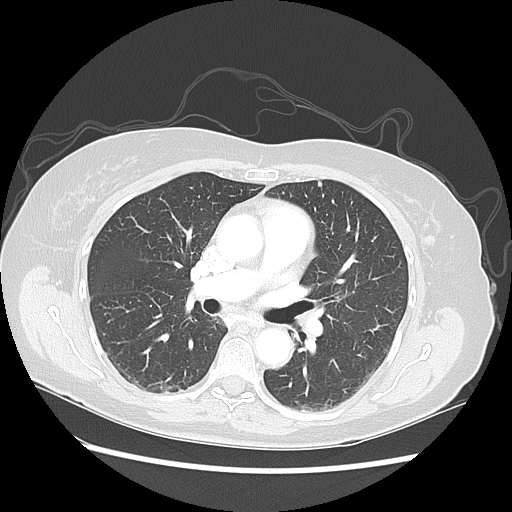
One axial slice (77 of 125, counting up from the lowest) of a chest CT acquired at 120 kVp with the LUNG kernel; the image is 360 mm wide and the slice is 2.50 mm thick.
Pulmonary nodule, outlined by two of the four readers. Box on this slice left=317, top=181, right=322, bottom=187, the union of the readers' outlines on this slice; longest diameter on this slice 5.1 mm on average over the two outlines (5.1 mm). The readers' prevailing ratings and who disagreed, for the whole nodule: texture 5/5 (solid), both readers agreeing; margin 5/5 (circumscribed), both readers agreeing; sphericity split among the readers: 3/5 (ovoid) (one), 4/5 (one); calcification absent from both readers; internal structure soft tissue, both readers agreeing; subtlety 3/5 from both readers; malignancy likelihood split among the readers: 1/5 (one), 3/5 (one). Scale key (1–5): texture non-solid→solid, margin indistinct→circumscribed, sphericity linear→round, subtlety extremely subtle→obvious, malignancy likelihood highly unlikely→highly suspicious of cancer. Box edges are in pixels from the top-left corner of the image.